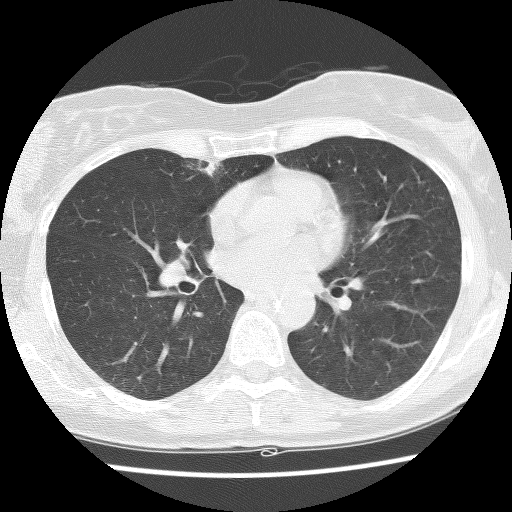
Chest CT, axial plane, 140 kVp, kernel BONE. Slice 68/127 from the bottom of the scan; thickness 2.50 mm; image width 300 mm.
Pulmonary nodule outlined by one of the four readers; box left=199, top=163, right=224, bottom=182 (that reader's outline on this slice); longest diameter on this slice 14.9 mm. That reader's ratings, for the whole nodule: texture 3/5 (part-solid); margin 2/5; sphericity 2/5; calcification absent; internal structure soft tissue; subtlety 4/5; malignancy likelihood 2/5. Scale key (1–5): texture non-solid→solid, margin indistinct→circumscribed, sphericity linear→round, subtlety extremely subtle→obvious, malignancy likelihood highly unlikely→highly suspicious of cancer. Box edges are in pixels from the top-left corner of the image.